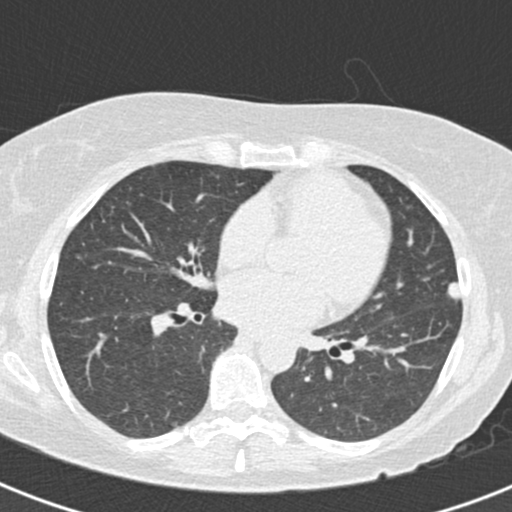
One axial slice (84 of 166, counting up from the lowest) of a chest CT acquired at 120 kVp with the B30f kernel; the image is 290 mm wide and the slice is 2.00 mm thick.
Pulmonary nodule, outlined by all four readers. Box on this slice left=446, top=282, right=462, bottom=305, the union of the readers' outlines on this slice; longest diameter on this slice 11.1 mm on average over the four outlines (9.8–13.5 mm). The readers' prevailing ratings and who disagreed, for the whole nodule: texture 5/5 (solid) by three of four readers; the rest gave 4/5 (one); margin split among the readers: 4/5 (two), 5/5 (circumscribed) (two); sphericity 4/5 by three of four readers; the rest gave 5/5 (round) (one); calcification absent from all four readers; internal structure soft tissue, all four readers agreeing; subtlety split among the readers: 4/5 (two), 5/5 (two); malignancy likelihood split among the readers: 3/5 (two), 4/5 (two). Scale key (1–5): texture non-solid→solid, margin indistinct→circumscribed, sphericity linear→round, subtlety extremely subtle→obvious, malignancy likelihood highly unlikely→highly suspicious of cancer. Box edges are in pixels from the top-left corner of the image.